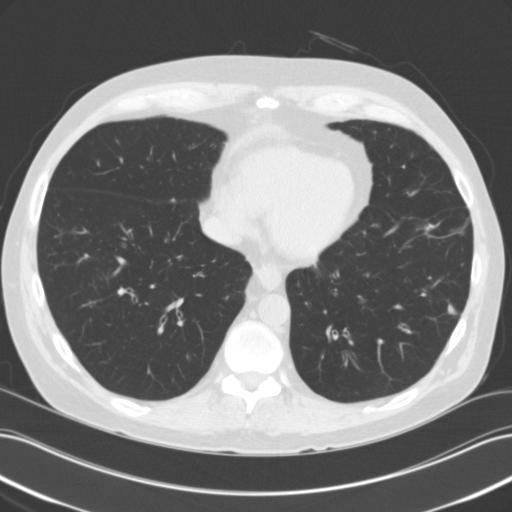
One axial slice (40 of 118, counting up from the lowest) of a chest CT acquired at 120 kVp with the B31f kernel; the image is 362 mm wide and the slice is 3.00 mm thick.
Two pulmonary nodules are outlined on this slice; from the image's left to its right: (1) Pulmonary nodule outlined by all four readers; box left=447, top=303, right=457, bottom=315 (the union of the readers' outlines on this slice); longest diameter on this slice 8.5–10.6 mm across the four outlines. The readers' ratings, as ranges where they differ, for the whole nodule: texture from 4/5 to 5/5 (solid) across the four readers; margin from 4/5 to 5/5 (circumscribed) across the four readers; sphericity 2/5 from all four readers; calcification absent, all four readers agreeing; internal structure soft tissue from all four readers; subtlety 3–5/5 (the readers disagree); malignancy likelihood from 1/5 to 3/5 across the four readers. (2) Pulmonary nodule at left=450, top=221, right=467, bottom=235 (box = the union of the readers' outlines on this slice), outlined by all four readers, two of them on this slice; longest diameter on this slice 11.2 mm on average over the two outlines (8.1–14.3 mm). The readers' prevailing ratings and who disagreed, for the whole nodule: most readers (three of four) put texture at 5/5 (solid), others 4/5 (one); margin 4/5 by two of four readers; the rest gave 3/5 (one), 5/5 (circumscribed) (one); most readers (three of four) put sphericity at 3/5 (ovoid), others 4/5 (one); calcification absent, all four readers agreeing; internal structure soft tissue, all four readers agreeing; subtlety 4/5 by two of four readers; the rest gave 3/5 (one), 5/5 (one); malignancy likelihood 3/5 by three of four readers; the rest gave 2/5 (one). Scale key (1–5): texture non-solid→solid, margin indistinct→circumscribed, sphericity linear→round, subtlety extremely subtle→obvious, malignancy likelihood highly unlikely→highly suspicious of cancer. Box edges are in pixels from the top-left corner of the image.